Chest CT, axial plane, 120 kVp, kernel STANDARD. Slice 341/445 from the bottom of the scan; thickness 1.25 mm; image width 330 mm.
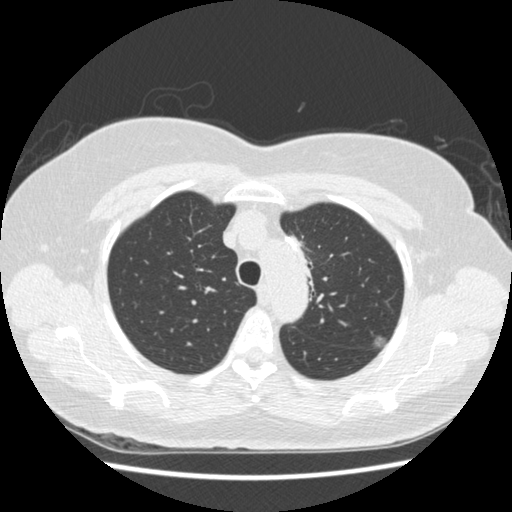
Pulmonary nodule, outlined by all four readers. Box on this slice left=372, top=335, right=388, bottom=350, the union of the readers' outlines on this slice; median longest diameter on this slice 9.4 mm (readers' outlines 9.0–11.0 mm). Median ratings and the readers' spread, for the whole nodule: median texture 2/5 (readers ranged 1/5 (non-solid) to 4/5); median margin 4/5 (readers ranged 2/5 to 5/5 (circumscribed)); median sphericity 4/5 (readers ranged 3/5 (ovoid) to 5/5 (round)); calcification absent from all four readers; internal structure soft tissue from all four readers; subtlety 3/5 at the median of four readers, spread 3–5; median malignancy likelihood 4/5 (readers ranged 2–5). Scale key (1–5): texture non-solid→solid, margin indistinct→circumscribed, sphericity linear→round, subtlety extremely subtle→obvious, malignancy likelihood highly unlikely→highly suspicious of cancer. Box edges are in pixels from the top-left corner of the image.